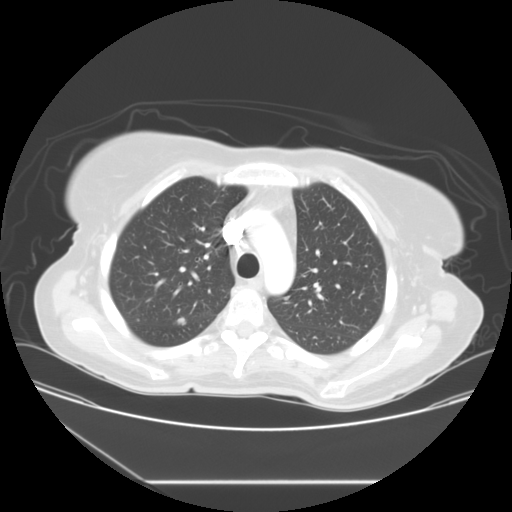
Axial chest CT slice 89 of 117 (counted from the lowest slice); 2.50 mm thick, image width 400 mm. Pulmonary nodule, outlined by three of the four readers. Box on this slice left=177, top=317, right=187, bottom=325, the union of the readers' outlines on this slice; longest diameter on this slice 7.6 mm on average over the three outlines (6.7–8.4 mm). Ratings, by the readers' most common answer with dissent counted, for the whole nodule: texture 5/5 (solid), all three readers agreeing; margin 3/5 by two of three readers; the rest gave 5/5 (circumscribed) (one); sphericity split among the readers: 2/5 (one), 4/5 (one), 5/5 (round) (one); calcification absent, all three readers agreeing; internal structure soft tissue, all three readers agreeing; most readers (two of three) put subtlety at 3/5, others 4/5 (one); most readers (two of three) put malignancy likelihood at 3/5, others 2/5 (one). Scale key (1–5): texture non-solid→solid, margin indistinct→circumscribed, sphericity linear→round, subtlety extremely subtle→obvious, malignancy likelihood highly unlikely→highly suspicious of cancer. Box edges are in pixels from the top-left corner of the image.
Acquired at 120 kVp and reconstructed with the STANDARD kernel.